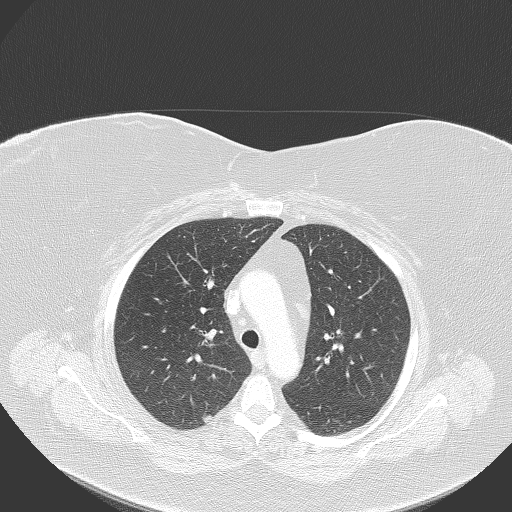
This is axial slice 241 of 320 (slice 1 is the lowest) of a chest CT; the image is 393 mm wide and the slice is 2.00 mm thick. Pulmonary nodule outlined by two of the four readers; box left=202, top=414, right=213, bottom=423 (the union of the readers' outlines on this slice); the two outlines give a longest diameter on this slice of 8.8 mm. Ratings across the readers, for the whole nodule: texture from 1/5 (non-solid) to 4/5 across the two readers; margin from 2/5 to 3/5 across the two readers; sphericity from 3/5 (ovoid) to 5/5 (round) across the two readers; calcification absent from both readers; internal structure soft tissue from both readers; subtlety from 1/5 to 3/5 across the two readers; malignancy likelihood 2–3/5 (the readers disagree). Scale key (1–5): texture non-solid→solid, margin indistinct→circumscribed, sphericity linear→round, subtlety extremely subtle→obvious, malignancy likelihood highly unlikely→highly suspicious of cancer. Box edges are in pixels from the top-left corner of the image.
Acquired at 120 kVp and reconstructed with the B70f kernel.